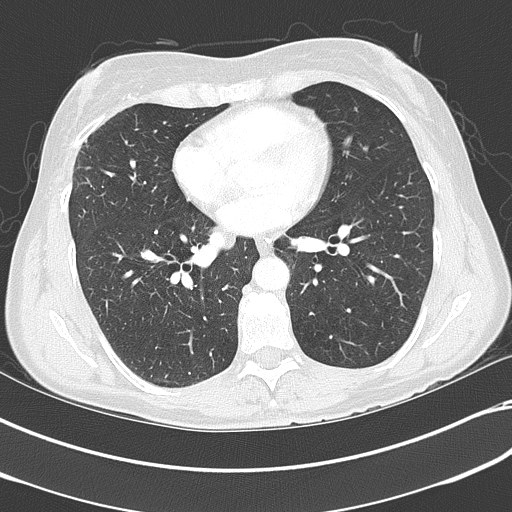
Axial chest CT slice 178 of 351 (counted from the lowest slice); 2.00 mm thick, image width 329 mm. Pulmonary nodule outlined by two of the four readers; box left=154, top=229, right=158, bottom=234 (the union of the readers' outlines on this slice); median longest diameter on this slice 3.3 mm (readers' outlines 2.9–3.7 mm). Median ratings and the readers' spread, for the whole nodule: texture 5/5 (solid) from both readers; margin 4.5/5 at the median of two readers, spread 4/5 to 5/5 (circumscribed); median sphericity 4.5/5 (readers ranged 4/5 to 5/5 (round)); calcification split among the readers: solid calcification (one), absent (one); internal structure soft tissue from both readers; subtlety 4/5, both readers agreeing; median malignancy likelihood 1.5/5 (readers ranged 1–2). Scale key (1–5): texture non-solid→solid, margin indistinct→circumscribed, sphericity linear→round, subtlety extremely subtle→obvious, malignancy likelihood highly unlikely→highly suspicious of cancer. Box edges are in pixels from the top-left corner of the image.
Tube voltage 120 kVp; convolution kernel B70f.